Axial chest CT slice 399 of 633 (counted from the lowest slice); tube voltage 120 kVp, convolution kernel B30f; slices 0.60 mm thick, image width 277 mm.
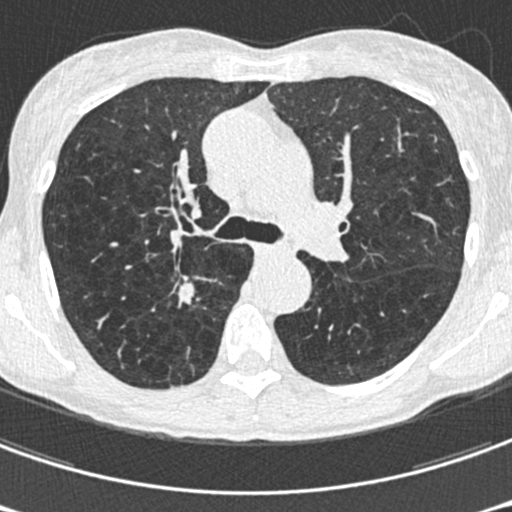
Pulmonary nodule, outlined by all four readers. Box on this slice left=178, top=282, right=195, bottom=307, the union of the readers' outlines on this slice; median longest diameter on this slice 12.7 mm (readers' outlines 11.9–14.3 mm). Ratings, median across the readers with their spread, for the whole nodule: texture 5/5 (solid) from all four readers; margin 2/5 at the median of four readers, spread 1/5 (indistinct) to 3/5; median sphericity 3/5 (ovoid) (readers ranged 2/5 to 4/5); calcification absent from all four readers; internal structure soft tissue, all four readers agreeing; median subtlety 5/5 (readers ranged 4–5); median malignancy likelihood 5/5 (readers ranged 4–5). Scale key (1–5): texture non-solid→solid, margin indistinct→circumscribed, sphericity linear→round, subtlety extremely subtle→obvious, malignancy likelihood highly unlikely→highly suspicious of cancer. Box edges are in pixels from the top-left corner of the image.